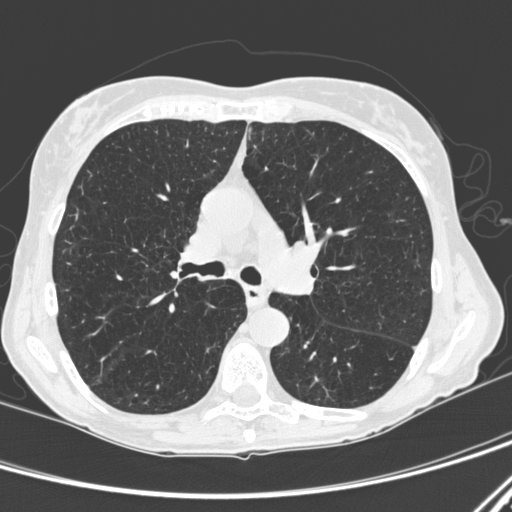
Axial slice 188 of 300 of a chest CT (slice 1 is the lowest), reconstructed with the D kernel at 120 kVp; 1.00 mm slice thickness and 311 mm image width.
The readers outlined no nodule of 3 mm or more on this slice.